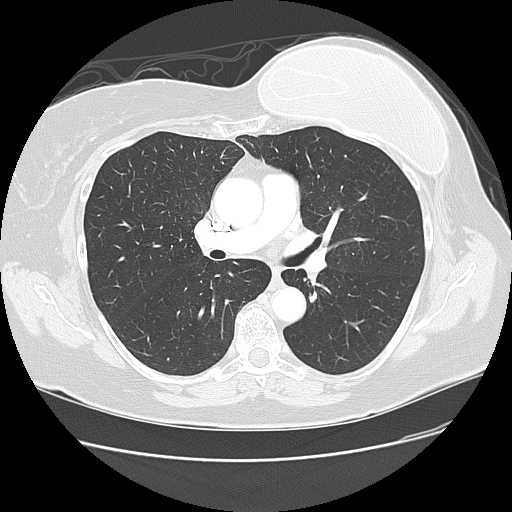
Chest CT, axial plane, 120 kVp, kernel LUNG. Slice 77/138 from the bottom of the scan; thickness 2.50 mm; image width 370 mm.
This slice carries no reader outline of a nodule 3 mm or larger.